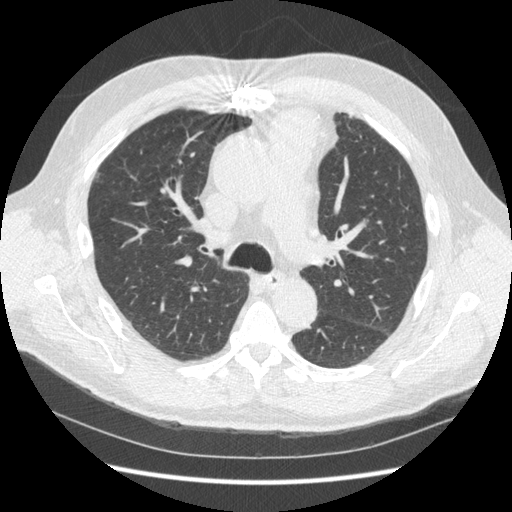
Axial chest CT slice 219 of 369 (counted from the lowest slice); 1.25 mm thick, image width 360 mm. Pulmonary nodule outlined by one of the four readers; box left=96, top=174, right=101, bottom=182 (that reader's outline on this slice); longest diameter on this slice 5.8 mm. Ratings by that reader, for the whole nodule: texture 1/5 (non-solid); margin 1/5 (indistinct); sphericity 3/5 (ovoid); calcification absent; internal structure soft tissue; subtlety 3/5; malignancy likelihood 3/5. Scale key (1–5): texture non-solid→solid, margin indistinct→circumscribed, sphericity linear→round, subtlety extremely subtle→obvious, malignancy likelihood highly unlikely→highly suspicious of cancer. Box edges are in pixels from the top-left corner of the image.
Scan settings: 120 kVp, STANDARD reconstruction kernel.